Axial slice 234 of 369 of a chest CT (slice 1 is the lowest), reconstructed with the STANDARD kernel at 120 kVp; 1.25 mm slice thickness and 360 mm image width.
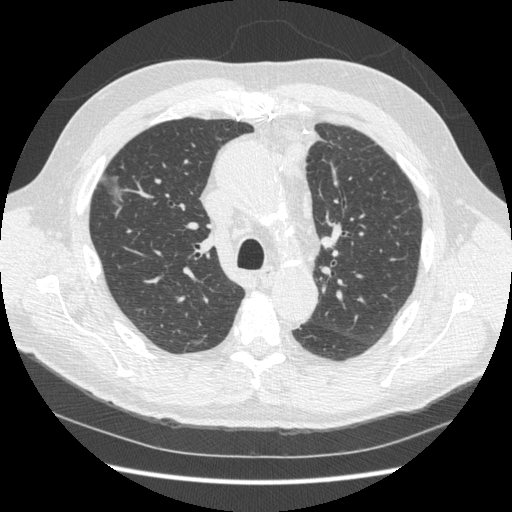
Pulmonary nodule, outlined by one of the four readers. Box on this slice left=100, top=172, right=123, bottom=201, that reader's outline on this slice; longest diameter on this slice 23.3 mm. That reader's ratings, for the whole nodule: texture 1/5 (non-solid); margin 1/5 (indistinct); sphericity 3/5 (ovoid); calcification absent; internal structure soft tissue; subtlety 3/5; malignancy likelihood 3/5. Scale key (1–5): texture non-solid→solid, margin indistinct→circumscribed, sphericity linear→round, subtlety extremely subtle→obvious, malignancy likelihood highly unlikely→highly suspicious of cancer. Box edges are in pixels from the top-left corner of the image.